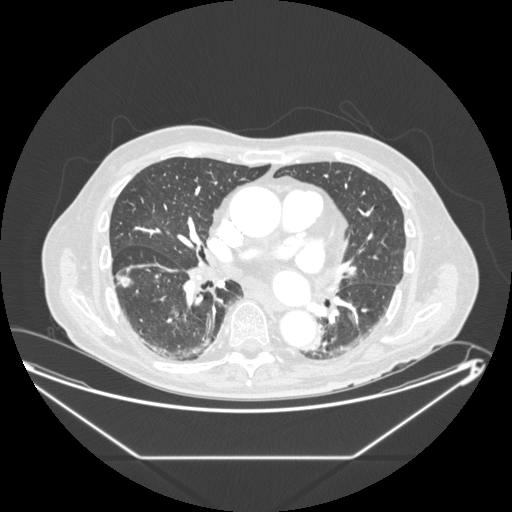
Axial chest CT slice 91 of 214 (counted from the lowest slice); tube voltage 120 kVp, convolution kernel STANDARD; slices 1.25 mm thick, image width 450 mm.
Pulmonary nodule outlined by all four readers; box left=116, top=274, right=131, bottom=288 (the union of the readers' outlines on this slice); longest diameter on this slice 12.7 mm on average over the four outlines (11.0–15.0 mm). Ratings, by the readers' most common answer with dissent counted, for the whole nodule: most readers (three of four) put texture at 5/5 (solid), others 4/5 (one); margin split among the readers: 2/5 (one), 3/5 (one), 4/5 (one), 5/5 (circumscribed) (one); sphericity split among the readers: 4/5 (two), 5/5 (round) (two); calcification absent, all four readers agreeing; internal structure soft tissue, all four readers agreeing; most readers (three of four) put subtlety at 4/5, others 5/5 (one); malignancy likelihood 3/5 by three of four readers; the rest gave 5/5 (one). Scale key (1–5): texture non-solid→solid, margin indistinct→circumscribed, sphericity linear→round, subtlety extremely subtle→obvious, malignancy likelihood highly unlikely→highly suspicious of cancer. Box edges are in pixels from the top-left corner of the image.